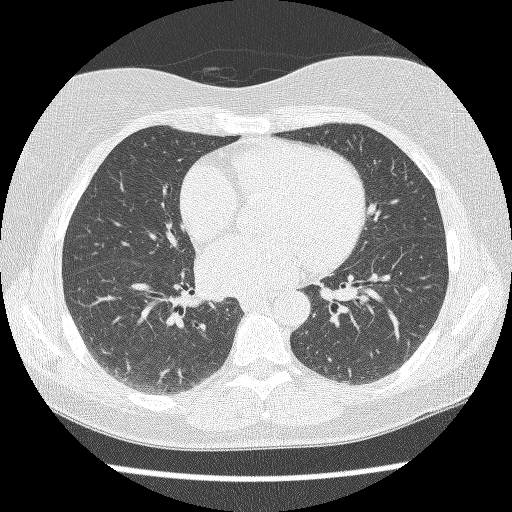
Axial chest CT slice 115 of 225 (counted from the lowest slice); tube voltage 120 kVp, convolution kernel BONE; slices 1.25 mm thick, image width 319 mm.
No nodule 3 mm or larger was outlined here by any reader.